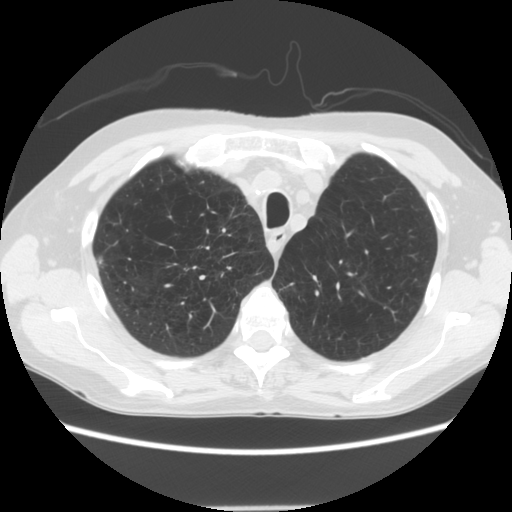
One axial slice (118 of 143, counting up from the lowest) of a chest CT acquired at 120 kVp with the STANDARD kernel; the image is 360 mm wide and the slice is 2.50 mm thick.
Pulmonary nodule outlined by two of the four readers, one of them on this slice; box left=97, top=256, right=104, bottom=264 (the one reader's outline on this slice); longest diameter on this slice 5.8 mm. Ratings across the readers, for the whole nodule: texture from 2/5 to 5/5 (solid) across the two readers; margin from 1/5 (indistinct) to 4/5 across the two readers; sphericity from 3/5 (ovoid) to 4/5 across the two readers; calcification absent from both readers; internal structure soft tissue from both readers; subtlety rated between 3 and 4 out of 5 by the two readers; malignancy likelihood rated between 1 and 4 out of 5 by the two readers. Scale key (1–5): texture non-solid→solid, margin indistinct→circumscribed, sphericity linear→round, subtlety extremely subtle→obvious, malignancy likelihood highly unlikely→highly suspicious of cancer. Box edges are in pixels from the top-left corner of the image.